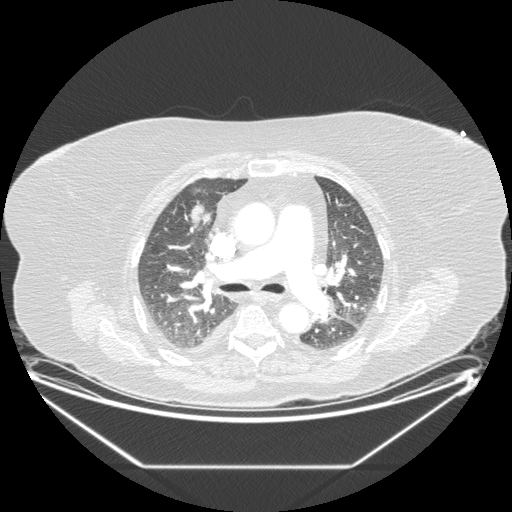
Axial chest CT slice 120 of 206 (counted from the lowest slice); tube voltage 120 kVp, convolution kernel STANDARD; slices 1.25 mm thick, image width 460 mm.
Pulmonary nodule, outlined by three of the four readers. Box on this slice left=189, top=203, right=212, bottom=227, the union of the readers' outlines on this slice; the three outlines give a longest diameter on this slice between 20.5 and 23.7 mm. The readers' ratings, as ranges where they differ, for the whole nodule: texture from 1/5 (non-solid) to 5/5 (solid) across the three readers; margin 4/5, all three readers agreeing; sphericity from 2/5 to 3/5 (ovoid) across the three readers; calcification absent from all three readers; internal structure soft tissue, all three readers agreeing; subtlety rated between 4 and 5 out of 5 by the three readers; malignancy likelihood 3–5/5 (the readers disagree). Scale key (1–5): texture non-solid→solid, margin indistinct→circumscribed, sphericity linear→round, subtlety extremely subtle→obvious, malignancy likelihood highly unlikely→highly suspicious of cancer. Box edges are in pixels from the top-left corner of the image.